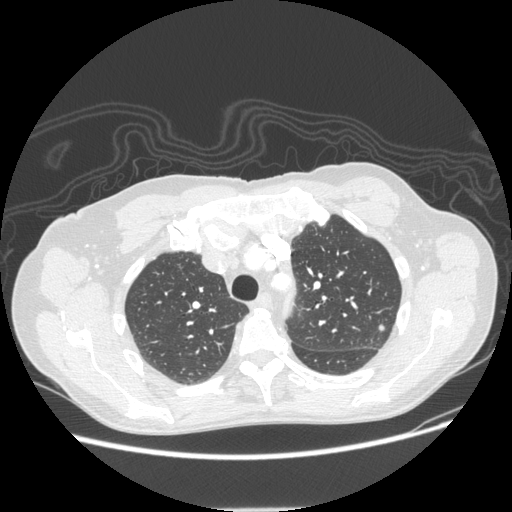
One axial slice (169 of 232, counting up from the lowest) of a chest CT acquired at 120 kVp with the STANDARD kernel; the image is 380 mm wide and the slice is 1.25 mm thick.
Pulmonary nodule outlined by three of the four readers; box left=378, top=324, right=386, bottom=332 (the union of the readers' outlines on this slice); longest diameter on this slice 5.8–7.0 mm across the three outlines. The readers' ratings, as ranges where they differ, for the whole nodule: texture from 4/5 to 5/5 (solid) across the three readers; margin from 4/5 to 5/5 (circumscribed) across the three readers; sphericity from 4/5 to 5/5 (round) across the three readers; calcification absent, all three readers agreeing; internal structure soft tissue, all three readers agreeing; subtlety rated between 2 and 4 out of 5 by the three readers; malignancy likelihood 3/5 from all three readers. Scale key (1–5): texture non-solid→solid, margin indistinct→circumscribed, sphericity linear→round, subtlety extremely subtle→obvious, malignancy likelihood highly unlikely→highly suspicious of cancer. Box edges are in pixels from the top-left corner of the image.